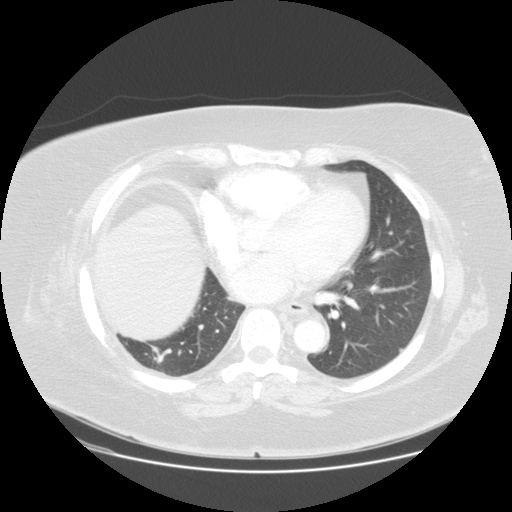
Chest CT, axial plane, 120 kVp, kernel STANDARD. Slice 63/131 from the bottom of the scan; thickness 2.50 mm; image width 400 mm.
Pulmonary nodule outlined by one of the four readers; box left=399, top=348, right=403, bottom=353 (that reader's outline on this slice); longest diameter on this slice 4.2 mm. Ratings by that reader, for the whole nodule: texture 5/5 (solid); margin 4/5; sphericity 4/5; calcification absent; internal structure soft tissue; subtlety 2/5; malignancy likelihood 2/5. Scale key (1–5): texture non-solid→solid, margin indistinct→circumscribed, sphericity linear→round, subtlety extremely subtle→obvious, malignancy likelihood highly unlikely→highly suspicious of cancer. Box edges are in pixels from the top-left corner of the image.